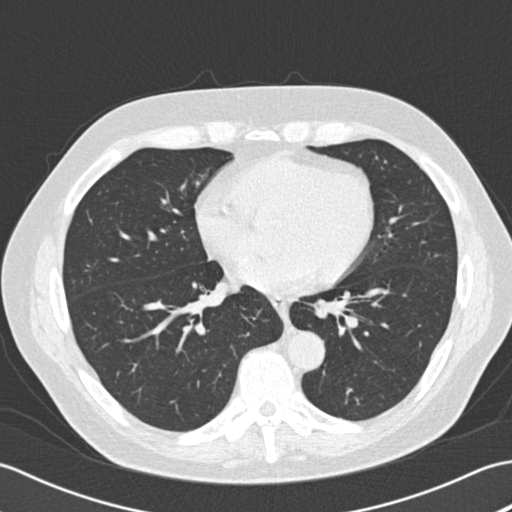
Slice 84/180 of a chest CT, counting up from the lowest; image width 350 mm, slice thickness 2.00 mm. The readers outlined no nodule of 3 mm or more on this slice.
Acquired at 120 kVp and reconstructed with the B30f kernel.